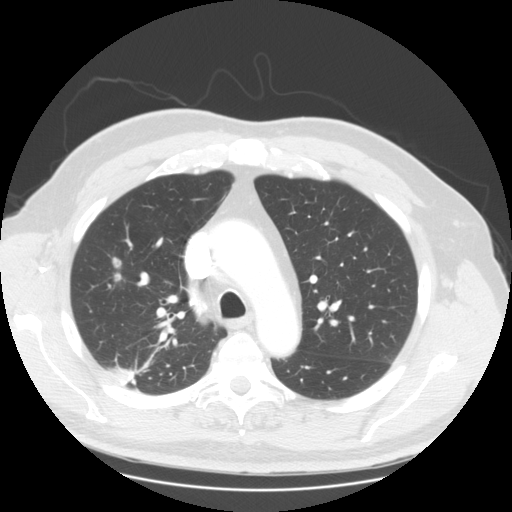
Chest CT, axial plane, 120 kVp, kernel STANDARD. Slice 108/145 from the bottom of the scan; thickness 2.50 mm; image width 400 mm.
Two pulmonary nodules are outlined on this slice; from the image's left to its right: (1) Pulmonary nodule, outlined four times (the source holds one more outline, not used). Box on this slice left=111, top=256, right=121, bottom=282, the union of the readers' outlines on this slice; median longest diameter on this slice 18.9 mm (readers' outlines 8.9–20.4 mm). Median ratings and the readers' spread, for the whole nodule: texture 4.5/5 at the median of four readers, spread 4/5 to 5/5 (solid); margin 4/5 at the median of four readers, spread 3/5 to 4/5; median sphericity 3/5 (ovoid) (readers ranged 2/5 to 3/5 (ovoid)); calcification absent from all four readers; internal structure soft tissue from all four readers; subtlety 5/5 from all four readers; median malignancy likelihood 3.5/5 (readers ranged 2–5). (2) Pulmonary nodule, outlined by three of the four readers. Box on this slice left=107, top=367, right=135, bottom=384, the union of the readers' outlines on this slice; median longest diameter on this slice 19.7 mm (readers' outlines 19.0–21.0 mm). Median ratings and the readers' spread, for the whole nodule: median texture 5/5 (solid) (readers ranged 4/5 to 5/5 (solid)); margin 4/5 at the median of three readers, spread 2/5 to 4/5; median sphericity 3/5 (ovoid) (readers ranged 2/5 to 5/5 (round)); calcification absent from all three readers; internal structure soft tissue, all three readers agreeing; subtlety 5/5 from all three readers; median malignancy likelihood 4/5 (readers ranged 3–5). Scale key (1–5): texture non-solid→solid, margin indistinct→circumscribed, sphericity linear→round, subtlety extremely subtle→obvious, malignancy likelihood highly unlikely→highly suspicious of cancer. Box edges are in pixels from the top-left corner of the image.